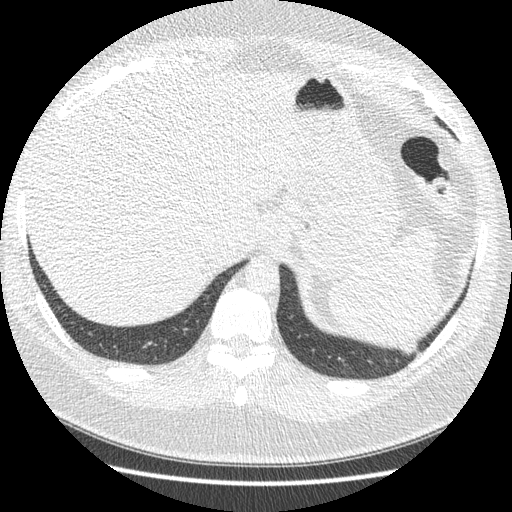
Axial slice 34 of 421 of a chest CT (slice 1 is the lowest), reconstructed with the STANDARD kernel at 120 kVp; 1.25 mm slice thickness and 360 mm image width.
Pulmonary nodule outlined four times (the source holds four more outlines, not used); box left=399, top=341, right=423, bottom=358 (the union of the readers' outlines on this slice); longest diameter on this slice 12.5–15.0 mm across the four outlines. The readers' ratings, as ranges where they differ, for the whole nodule: texture from 4/5 to 5/5 (solid) across the four readers; margin from 3/5 to 4/5 across the four readers; sphericity from 2/5 to 4/5 across the four readers; calcification absent, all four readers agreeing; internal structure soft tissue, all four readers agreeing; subtlety rated between 4 and 5 out of 5 by the four readers; malignancy likelihood rated between 2 and 5 out of 5 by the four readers. Scale key (1–5): texture non-solid→solid, margin indistinct→circumscribed, sphericity linear→round, subtlety extremely subtle→obvious, malignancy likelihood highly unlikely→highly suspicious of cancer. Box edges are in pixels from the top-left corner of the image.